Axial chest CT slice 417 of 633 (counted from the lowest slice); tube voltage 120 kVp, convolution kernel B30f; slices 0.60 mm thick, image width 277 mm.
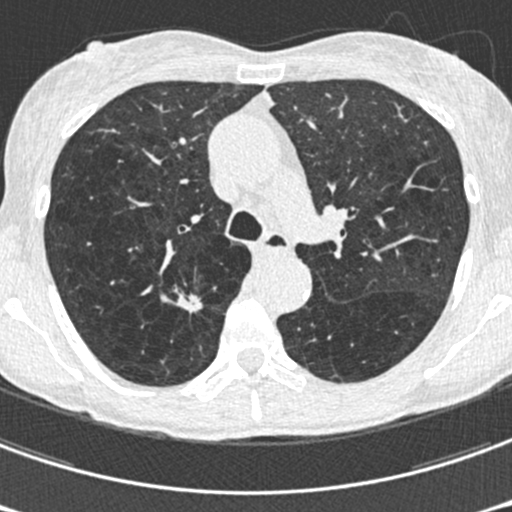
Pulmonary nodule outlined by all four readers; box left=174, top=292, right=205, bottom=314 (the union of the readers' outlines on this slice); the four outlines give a longest diameter on this slice between 14.4 and 16.2 mm. The readers' ratings, as ranges where they differ, for the whole nodule: texture 5/5 (solid), all four readers agreeing; margin from 1/5 (indistinct) to 3/5 across the four readers; sphericity from 2/5 to 4/5 across the four readers; calcification absent, all four readers agreeing; internal structure soft tissue from all four readers; subtlety 4–5/5 (the readers disagree); malignancy likelihood from 4/5 to 5/5 across the four readers. Scale key (1–5): texture non-solid→solid, margin indistinct→circumscribed, sphericity linear→round, subtlety extremely subtle→obvious, malignancy likelihood highly unlikely→highly suspicious of cancer. Box edges are in pixels from the top-left corner of the image.